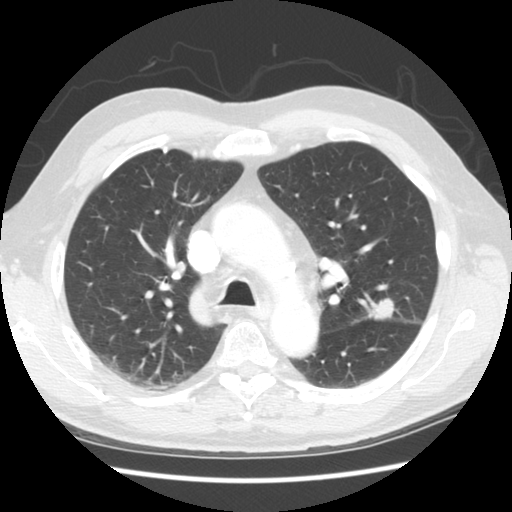
Axial slice 175 of 258 of a chest CT (slice 1 is the lowest), reconstructed with the STANDARD kernel at 120 kVp; 2.50 mm slice thickness and 340 mm image width.
Two pulmonary nodules are outlined on this slice; from the image's left to its right: (1) Pulmonary nodule outlined by three of the four readers, one of them on this slice; box left=351, top=321, right=359, bottom=324 (the one reader's outline on this slice); longest diameter on this slice 5.7 mm. Ratings across the readers, for the whole nodule: texture 5/5 (solid), all three readers agreeing; margin from 3/5 to 4/5 across the three readers; sphericity from 2/5 to 3/5 (ovoid) across the three readers; calcification absent from all three readers; internal structure soft tissue, all three readers agreeing; subtlety rated between 2 and 4 out of 5 by the three readers; malignancy likelihood 2–4/5 (the readers disagree). (2) Pulmonary nodule at left=368, top=298, right=395, bottom=321 (box = the union of the readers' outlines on this slice), outlined by all four readers; longest diameter on this slice 18.0 mm on average over the four outlines (17.0–19.7 mm). The readers' prevailing ratings and who disagreed, for the whole nodule: texture 5/5 (solid) from all four readers; margin split among the readers: 3/5 (two), 4/5 (two); sphericity 3/5 (ovoid) by two of four readers; the rest gave 2/5 (one), 4/5 (one); calcification absent from all four readers; internal structure soft tissue, all four readers agreeing; subtlety 5/5 from all four readers; most readers (three of four) put malignancy likelihood at 5/5, others 3/5 (one). Scale key (1–5): texture non-solid→solid, margin indistinct→circumscribed, sphericity linear→round, subtlety extremely subtle→obvious, malignancy likelihood highly unlikely→highly suspicious of cancer. Box edges are in pixels from the top-left corner of the image.